Axial slice 237 of 456 of a chest CT (slice 1 is the lowest), reconstructed with the B30f kernel at 120 kVp; 0.75 mm slice thickness and 286 mm image width.
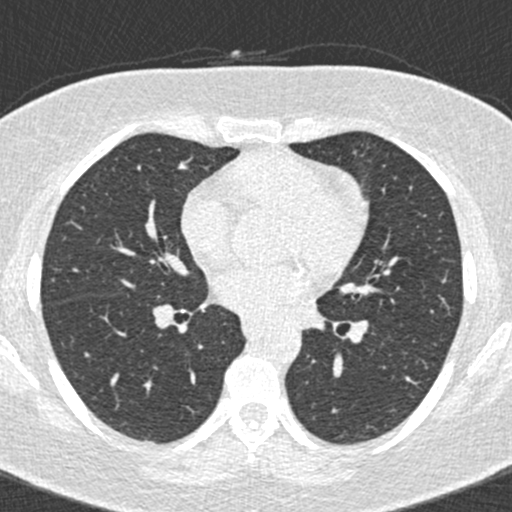
No nodule 3 mm or larger was outlined here by any reader.